Chest CT, axial plane, 120 kVp, kernel B30f. Slice 309/506 from the bottom of the scan; thickness 0.75 mm; image width 358 mm.
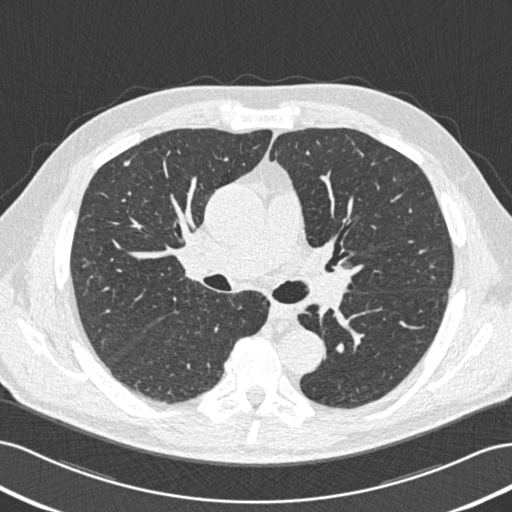
Pulmonary nodule at left=124, top=160, right=130, bottom=166 (box = the union of the readers' outlines on this slice), outlined by all four readers; the four outlines give a longest diameter on this slice between 3.5 and 5.9 mm. Ratings across the readers, for the whole nodule: texture 5/5 (solid) from all four readers; margin from 2/5 to 5/5 (circumscribed) across the four readers; sphericity from 3/5 (ovoid) to 5/5 (round) across the four readers; calcification absent from all four readers; internal structure soft tissue, all four readers agreeing; subtlety rated between 3 and 4 out of 5 by the four readers; malignancy likelihood rated between 1 and 3 out of 5 by the four readers. Scale key (1–5): texture non-solid→solid, margin indistinct→circumscribed, sphericity linear→round, subtlety extremely subtle→obvious, malignancy likelihood highly unlikely→highly suspicious of cancer. Box edges are in pixels from the top-left corner of the image.